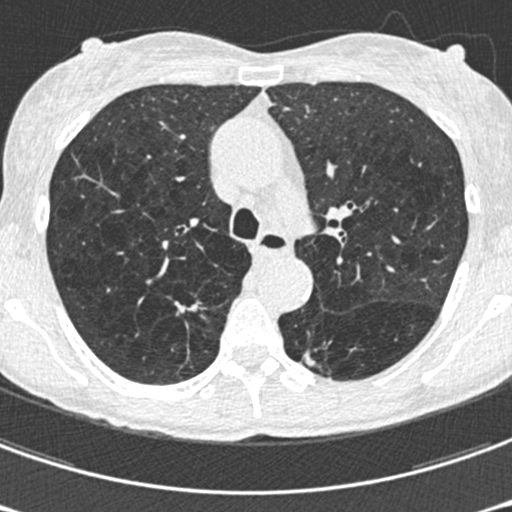
Axial chest CT slice 425 of 633 (counted from the lowest slice); tube voltage 120 kVp, convolution kernel B30f; slices 0.60 mm thick, image width 277 mm.
Two pulmonary nodules on this slice, listed from the image's left to its right. (1) Pulmonary nodule outlined by all four readers, two of them on this slice; box left=174, top=301, right=200, bottom=316 (the union of the readers' outlines on this slice); median longest diameter on this slice 13.4 mm (readers' outlines 13.0–13.8 mm). Ratings, median across the readers with their spread, for the whole nodule: texture 5/5 (solid) from all four readers; margin 2/5 at the median of four readers, spread 1/5 (indistinct) to 3/5; sphericity 3/5 (ovoid) at the median of four readers, spread 2/5 to 4/5; calcification absent from all four readers; internal structure soft tissue from all four readers; median subtlety 5/5 (readers ranged 4–5); median malignancy likelihood 5/5 (readers ranged 4–5). (2) Pulmonary nodule outlined by one of the four readers; box left=302, top=349, right=331, bottom=378 (that reader's outline on this slice); longest diameter on this slice 20.3 mm. That reader's ratings, for the whole nodule: texture 5/5 (solid); margin 1/5 (indistinct); sphericity 2/5; calcification absent; internal structure soft tissue; subtlety 4/5; malignancy likelihood 3/5. Scale key (1–5): texture non-solid→solid, margin indistinct→circumscribed, sphericity linear→round, subtlety extremely subtle→obvious, malignancy likelihood highly unlikely→highly suspicious of cancer. Box edges are in pixels from the top-left corner of the image.